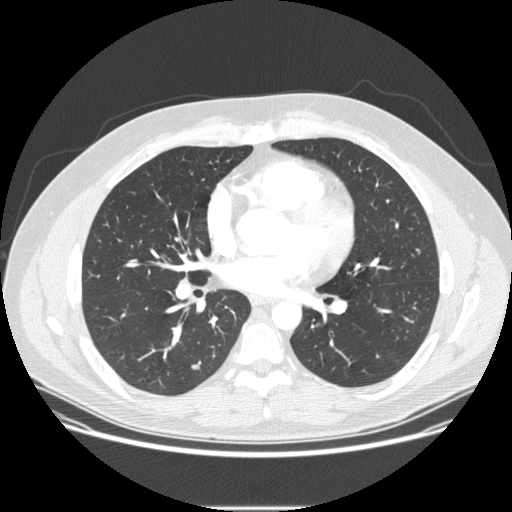
Axial slice 128 of 252 of a chest CT (slice 1 is the lowest), reconstructed with the STANDARD kernel at 120 kVp; 1.25 mm slice thickness and 400 mm image width.
Pulmonary nodule, outlined by three of the four readers. Box on this slice left=190, top=364, right=200, bottom=370, the union of the readers' outlines on this slice; the three outlines give a longest diameter on this slice between 7.4 and 8.0 mm. The readers' ratings, as ranges where they differ, for the whole nodule: texture 5/5 (solid), all three readers agreeing; margin 5/5 (circumscribed) from all three readers; sphericity from 2/5 to 3/5 (ovoid) across the three readers; calcification absent, all three readers agreeing; internal structure soft tissue, all three readers agreeing; subtlety 2–3/5 (the readers disagree); malignancy likelihood rated between 2 and 3 out of 5 by the three readers. Scale key (1–5): texture non-solid→solid, margin indistinct→circumscribed, sphericity linear→round, subtlety extremely subtle→obvious, malignancy likelihood highly unlikely→highly suspicious of cancer. Box edges are in pixels from the top-left corner of the image.